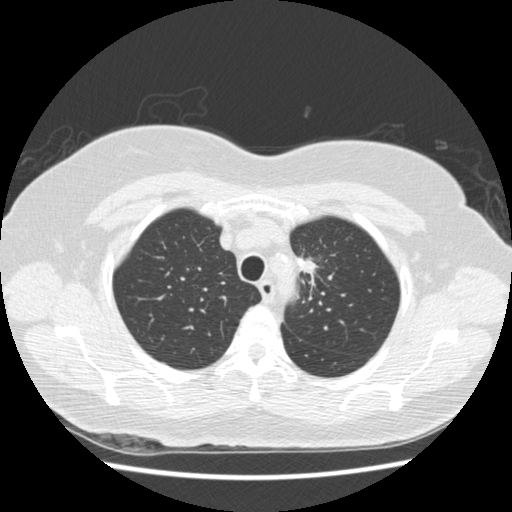
Axial slice 354 of 445 of a chest CT (slice 1 is the lowest), reconstructed with the STANDARD kernel at 120 kVp; 1.25 mm slice thickness and 330 mm image width.
Pulmonary nodule at left=298, top=258, right=317, bottom=285 (box = that reader's outline on this slice), outlined by one of the four readers; longest diameter on this slice 20.2 mm. Ratings by that reader, for the whole nodule: texture 5/5 (solid); margin 2/5; sphericity 2/5; calcification absent; internal structure soft tissue; subtlety 5/5; malignancy likelihood 4/5. Scale key (1–5): texture non-solid→solid, margin indistinct→circumscribed, sphericity linear→round, subtlety extremely subtle→obvious, malignancy likelihood highly unlikely→highly suspicious of cancer. Box edges are in pixels from the top-left corner of the image.